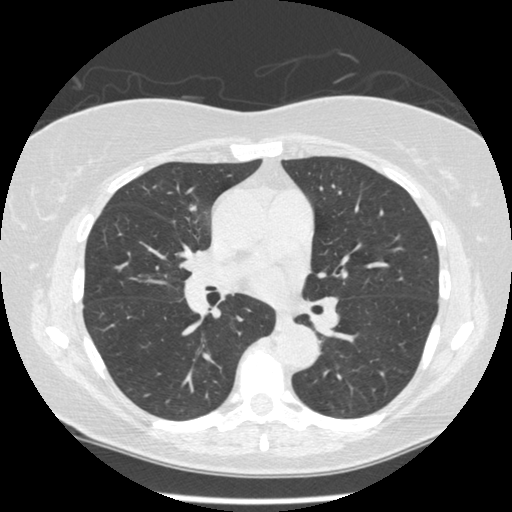
Slice 258/490 of a chest CT, counting up from the lowest; image width 330 mm, slice thickness 1.25 mm. No nodule 3 mm or larger was outlined here by any reader.
Scan settings: 120 kVp, STANDARD reconstruction kernel.